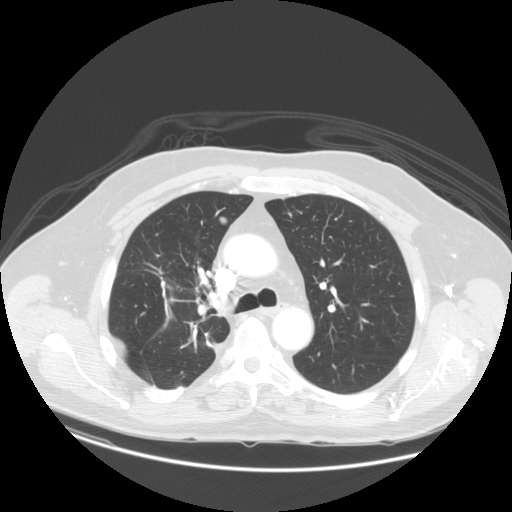
Axial slice 87 of 140 of a chest CT (slice 1 is the lowest), reconstructed with the STANDARD kernel at 120 kVp; 2.50 mm slice thickness and 420 mm image width.
Pulmonary nodule, outlined by all four readers. Box on this slice left=218, top=216, right=228, bottom=226, the union of the readers' outlines on this slice; median longest diameter on this slice 8.8 mm (readers' outlines 7.1–9.9 mm). Median ratings and the readers' spread, for the whole nodule: texture 5/5 (solid) from all four readers; margin 5/5 (circumscribed) from all four readers; sphericity 4.5/5 at the median of four readers, spread 4/5 to 5/5 (round); calcification absent, all four readers agreeing; internal structure soft tissue from all four readers; subtlety 4/5 at the median of four readers, spread 3–5; median malignancy likelihood 3.5/5 (readers ranged 2–5). Scale key (1–5): texture non-solid→solid, margin indistinct→circumscribed, sphericity linear→round, subtlety extremely subtle→obvious, malignancy likelihood highly unlikely→highly suspicious of cancer. Box edges are in pixels from the top-left corner of the image.